Axial chest CT slice 69 of 131 (counted from the lowest slice); tube voltage 120 kVp, convolution kernel B31f; slices 3.00 mm thick, image width 369 mm.
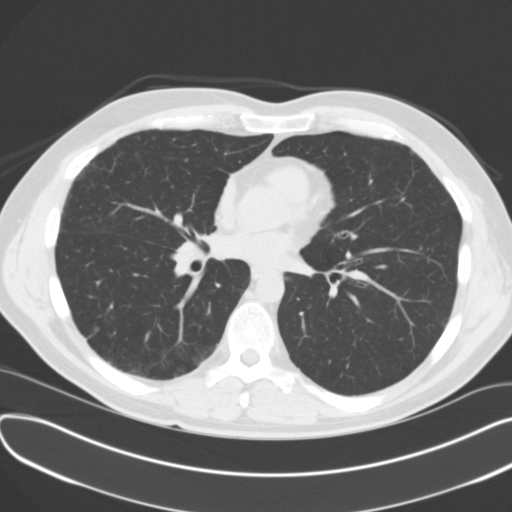
Pulmonary nodule at left=93, top=326, right=99, bottom=331 (box = the one reader's outline on this slice), outlined by all four readers, one of them on this slice; longest diameter on this slice 5.6 mm. Ratings, by the readers' most common answer with dissent counted, for the whole nodule: texture 5/5 (solid) from all four readers; margin 2/5 by two of four readers; the rest gave 4/5 (one), 5/5 (circumscribed) (one); most readers (three of four) put sphericity at 3/5 (ovoid), others 5/5 (round) (one); calcification absent from all four readers; internal structure soft tissue from all four readers; subtlety 5/5 by three of four readers; the rest gave 4/5 (one); most readers (three of four) put malignancy likelihood at 3/5, others 5/5 (one). Scale key (1–5): texture non-solid→solid, margin indistinct→circumscribed, sphericity linear→round, subtlety extremely subtle→obvious, malignancy likelihood highly unlikely→highly suspicious of cancer. Box edges are in pixels from the top-left corner of the image.